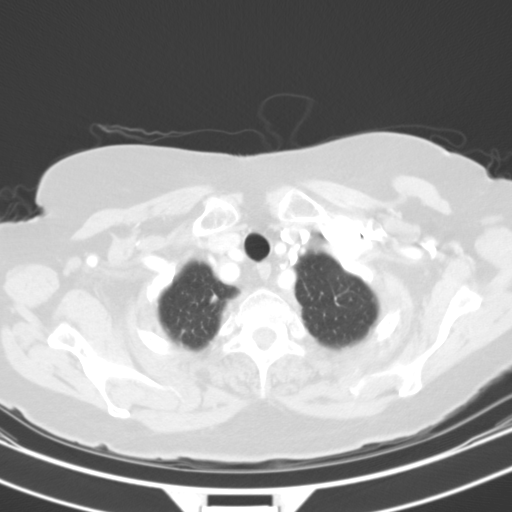
Chest CT, axial plane, 130 kVp, kernel B31s. Slice 99/109 from the bottom of the scan; thickness 3.00 mm; image width 322 mm.
Pulmonary nodule, outlined by all four readers. Box on this slice left=210, top=294, right=218, bottom=303, the union of the readers' outlines on this slice; longest diameter on this slice 4.2–5.9 mm across the four outlines. Ratings across the readers, for the whole nodule: texture from 4/5 to 5/5 (solid) across the four readers; margin from 4/5 to 5/5 (circumscribed) across the four readers; sphericity from 3/5 (ovoid) to 5/5 (round) across the four readers; calcification absent, all four readers agreeing; internal structure soft tissue from all four readers; subtlety from 3/5 to 5/5 across the four readers; malignancy likelihood from 2/5 to 4/5 across the four readers. Scale key (1–5): texture non-solid→solid, margin indistinct→circumscribed, sphericity linear→round, subtlety extremely subtle→obvious, malignancy likelihood highly unlikely→highly suspicious of cancer. Box edges are in pixels from the top-left corner of the image.